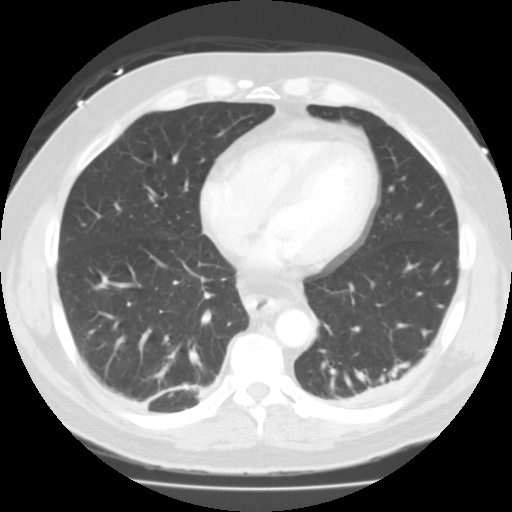
Axial chest CT slice 47 of 115 (counted from the lowest slice); tube voltage 135 kVp, convolution kernel FC01; slices 3.00 mm thick, image width 373 mm.
No nodule 3 mm or larger was outlined here by any reader.